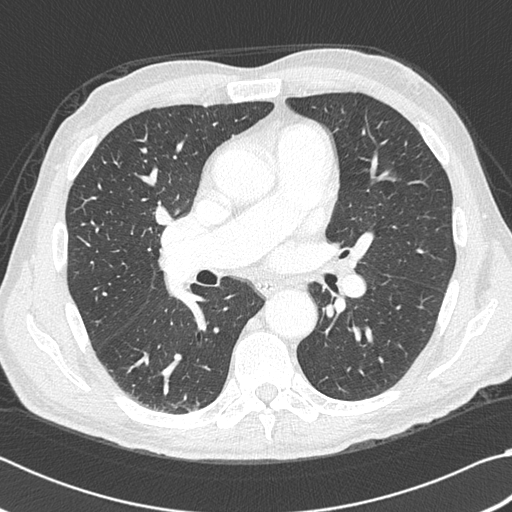
This is axial slice 224 of 383 (slice 1 is the lowest) of a chest CT; the image is 340 mm wide and the slice is 1.00 mm thick. Pulmonary nodule at left=362, top=129, right=365, bottom=135 (box = the one reader's outline on this slice), outlined by all four readers, one of them on this slice; longest diameter on this slice 4.5 mm. Median ratings and the readers' spread, for the whole nodule: texture 5/5 (solid) from all four readers; margin 5/5 (circumscribed) at the median of four readers, spread 4/5 to 5/5 (circumscribed); sphericity 4.5/5 at the median of four readers, spread 3/5 (ovoid) to 5/5 (round); calcification absent from all four readers; internal structure soft tissue, all four readers agreeing; median subtlety 5/5 (readers ranged 4–5); median malignancy likelihood 2.5/5 (readers ranged 2–5). Scale key (1–5): texture non-solid→solid, margin indistinct→circumscribed, sphericity linear→round, subtlety extremely subtle→obvious, malignancy likelihood highly unlikely→highly suspicious of cancer. Box edges are in pixels from the top-left corner of the image.
Scan settings: 120 kVp, B45f reconstruction kernel.